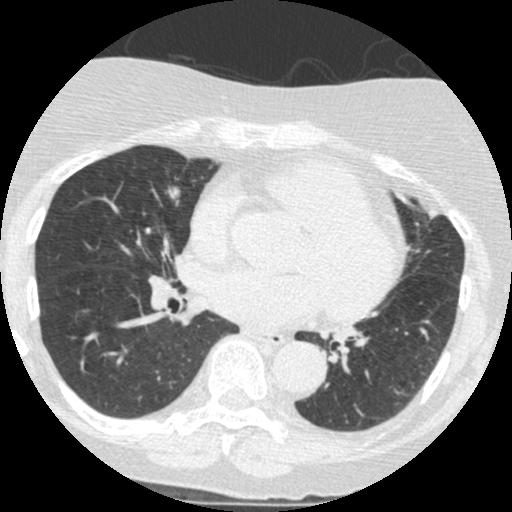
One axial slice (176 of 426, counting up from the lowest) of a chest CT acquired at 120 kVp with the STANDARD kernel; the image is 280 mm wide and the slice is 1.25 mm thick.
Pulmonary nodule at left=165, top=185, right=180, bottom=199 (box = the union of the readers' outlines on this slice), outlined by all four readers; longest diameter on this slice 7.7 mm on average over the four outlines (6.8–8.8 mm). Ratings, by the readers' most common answer with dissent counted, for the whole nodule: texture 5/5 (solid) by three of four readers; the rest gave 4/5 (one); margin split among the readers: 2/5 (one), 3/5 (one), 4/5 (one), 5/5 (circumscribed) (one); sphericity 4/5 by two of four readers; the rest gave 3/5 (ovoid) (one), 5/5 (round) (one); calcification absent by three of four readers, non-central calcification (one); internal structure soft tissue, all four readers agreeing; subtlety 5/5 by two of four readers; the rest gave 3/5 (one), 4/5 (one); malignancy likelihood 4/5 by two of four readers; the rest gave 2/5 (one), 3/5 (one). Scale key (1–5): texture non-solid→solid, margin indistinct→circumscribed, sphericity linear→round, subtlety extremely subtle→obvious, malignancy likelihood highly unlikely→highly suspicious of cancer. Box edges are in pixels from the top-left corner of the image.